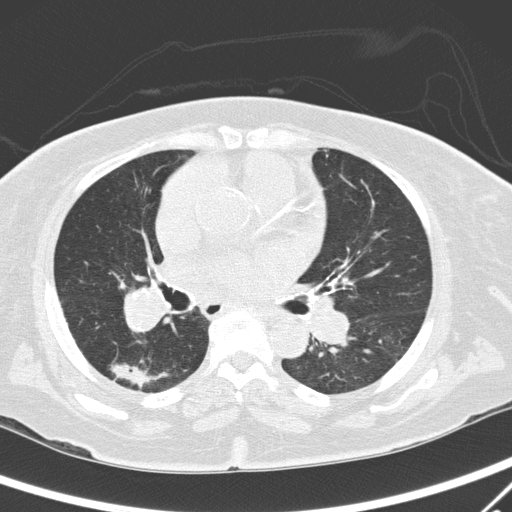
Axial slice 163 of 295 of a chest CT (slice 1 is the lowest), reconstructed with the D kernel at 120 kVp; 2.00 mm slice thickness and 349 mm image width.
Pulmonary nodule outlined by one of the four readers; box left=108, top=362, right=170, bottom=390 (that reader's outline on this slice); longest diameter on this slice 43.0 mm. Ratings by that reader, for the whole nodule: texture 4/5; margin 1/5 (indistinct); sphericity 3/5 (ovoid); calcification absent; internal structure soft tissue; subtlety 5/5; malignancy likelihood 5/5. Scale key (1–5): texture non-solid→solid, margin indistinct→circumscribed, sphericity linear→round, subtlety extremely subtle→obvious, malignancy likelihood highly unlikely→highly suspicious of cancer. Box edges are in pixels from the top-left corner of the image.